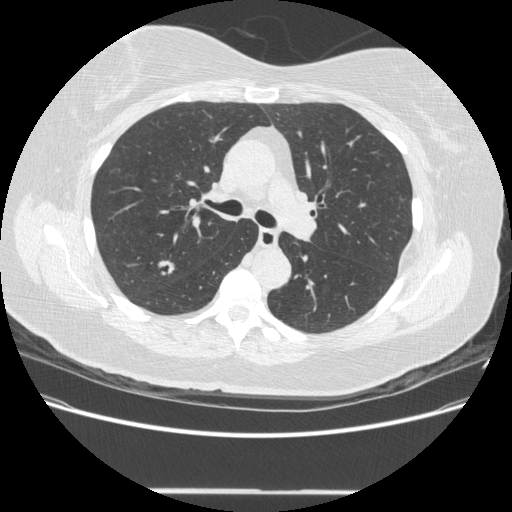
This is axial slice 298 of 481 (slice 1 is the lowest) of a chest CT; the image is 380 mm wide and the slice is 1.25 mm thick. Pulmonary nodule, outlined by three of the four readers. Box on this slice left=157, top=260, right=175, bottom=276, the union of the readers' outlines on this slice; longest diameter on this slice 13.9 mm on average over the three outlines (13.2–15.3 mm). The readers' prevailing ratings and who disagreed, for the whole nodule: texture 4/5 from all three readers; margin 4/5 by two of three readers; the rest gave 3/5 (one); most readers (two of three) put sphericity at 3/5 (ovoid), others 4/5 (one); calcification absent from all three readers; internal structure soft tissue from all three readers; subtlety 4/5 by two of three readers; the rest gave 5/5 (one); most readers (two of three) put malignancy likelihood at 5/5, others 4/5 (one). Scale key (1–5): texture non-solid→solid, margin indistinct→circumscribed, sphericity linear→round, subtlety extremely subtle→obvious, malignancy likelihood highly unlikely→highly suspicious of cancer. Box edges are in pixels from the top-left corner of the image.
Acquired at 120 kVp and reconstructed with the STANDARD kernel.